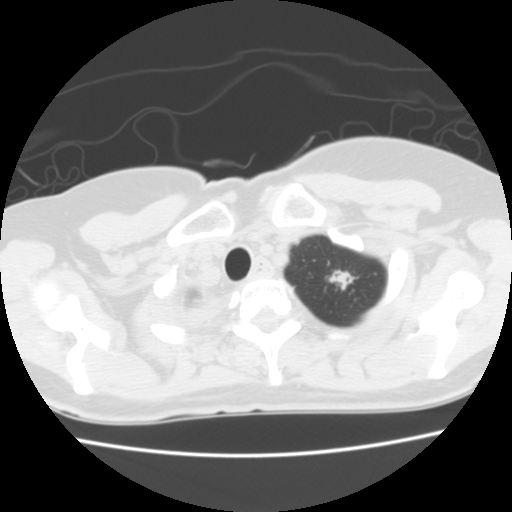
One axial slice (130 of 141, counting up from the lowest) of a chest CT acquired at 120 kVp with the STANDARD kernel; the image is 300 mm wide and the slice is 2.50 mm thick.
Pulmonary nodule, outlined by all four readers. Box on this slice left=325, top=267, right=355, bottom=291, the union of the readers' outlines on this slice; the four outlines give a longest diameter on this slice between 14.2 and 17.8 mm. The readers' ratings, as ranges where they differ, for the whole nodule: texture from 4/5 to 5/5 (solid) across the four readers; margin from 2/5 to 4/5 across the four readers; sphericity from 3/5 (ovoid) to 5/5 (round) across the four readers; calcification absent from all four readers; internal structure soft tissue from all four readers; subtlety 5/5, all four readers agreeing; malignancy likelihood rated between 4 and 5 out of 5 by the four readers. Scale key (1–5): texture non-solid→solid, margin indistinct→circumscribed, sphericity linear→round, subtlety extremely subtle→obvious, malignancy likelihood highly unlikely→highly suspicious of cancer. Box edges are in pixels from the top-left corner of the image.